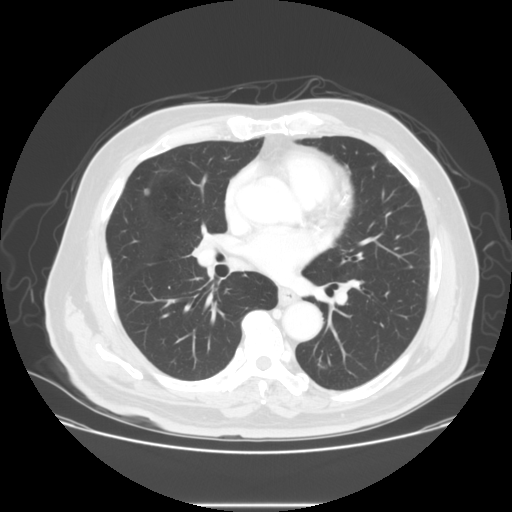
Chest CT, axial plane, 140 kVp, kernel STANDARD. Slice 76/133 from the bottom of the scan; thickness 2.50 mm; image width 400 mm.
Pulmonary nodule, outlined by all four readers. Box on this slice left=143, top=187, right=151, bottom=196, the union of the readers' outlines on this slice; median longest diameter on this slice 6.3 mm (readers' outlines 5.0–8.0 mm). Median ratings and the readers' spread, for the whole nodule: median texture 5/5 (solid) (readers ranged 4/5 to 5/5 (solid)); margin 4.5/5 at the median of four readers, spread 3/5 to 5/5 (circumscribed); sphericity 4.5/5 at the median of four readers, spread 3/5 (ovoid) to 5/5 (round); calcification absent, all four readers agreeing; internal structure soft tissue from all four readers; subtlety 3.5/5 at the median of four readers, spread 3–5; malignancy likelihood 2.5/5 at the median of four readers, spread 2–3. Scale key (1–5): texture non-solid→solid, margin indistinct→circumscribed, sphericity linear→round, subtlety extremely subtle→obvious, malignancy likelihood highly unlikely→highly suspicious of cancer. Box edges are in pixels from the top-left corner of the image.